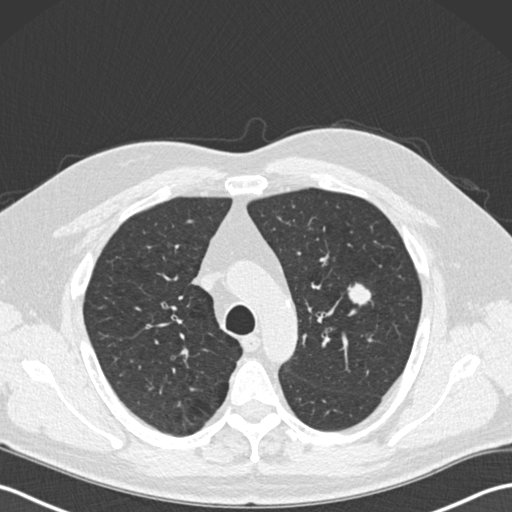
Axial slice 139 of 191 of a chest CT (slice 1 is the lowest), reconstructed with the B30f kernel at 120 kVp; 2.00 mm slice thickness and 350 mm image width.
Pulmonary nodule outlined by all four readers; box left=346, top=282, right=372, bottom=306 (the union of the readers' outlines on this slice); longest diameter on this slice 17.8 mm on average over the four outlines (16.2–19.0 mm). Ratings, by the readers' most common answer with dissent counted, for the whole nodule: texture 5/5 (solid), all four readers agreeing; margin 5/5 (circumscribed) by two of four readers; the rest gave 3/5 (one), 4/5 (one); sphericity split among the readers: 3/5 (ovoid) (two), 4/5 (two); calcification absent, all four readers agreeing; internal structure soft tissue from all four readers; subtlety 5/5 from all four readers; most readers (three of four) put malignancy likelihood at 5/5, others 4/5 (one). Scale key (1–5): texture non-solid→solid, margin indistinct→circumscribed, sphericity linear→round, subtlety extremely subtle→obvious, malignancy likelihood highly unlikely→highly suspicious of cancer. Box edges are in pixels from the top-left corner of the image.